Axial slice 75 of 216 of a chest CT (slice 1 is the lowest), reconstructed with the STANDARD kernel at 120 kVp; 1.25 mm slice thickness and 360 mm image width.
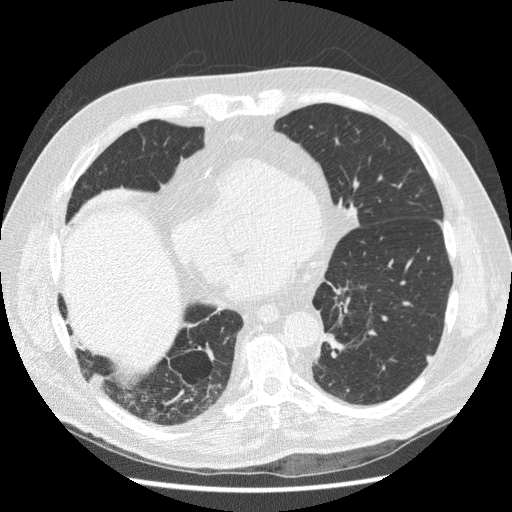
Pulmonary nodule at left=426, top=355, right=432, bottom=363 (box = the union of the readers' outlines on this slice), outlined by two of the four readers; longest diameter on this slice 5.6 mm on average over the two outlines (5.5–5.8 mm). The readers' prevailing ratings and who disagreed, for the whole nodule: texture 5/5 (solid) from both readers; margin split among the readers: 3/5 (one), 5/5 (circumscribed) (one); sphericity split among the readers: 3/5 (ovoid) (one), 5/5 (round) (one); calcification absent, both readers agreeing; internal structure soft tissue from both readers; subtlety split among the readers: 3/5 (one), 4/5 (one); malignancy likelihood 2/5 from both readers. Scale key (1–5): texture non-solid→solid, margin indistinct→circumscribed, sphericity linear→round, subtlety extremely subtle→obvious, malignancy likelihood highly unlikely→highly suspicious of cancer. Box edges are in pixels from the top-left corner of the image.